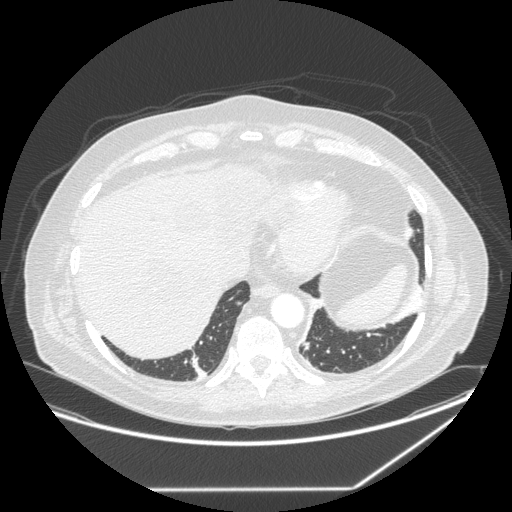
Axial chest CT slice 84 of 258 (counted from the lowest slice); 1.25 mm thick, image width 440 mm. Pulmonary nodule outlined by three of the four readers; box left=235, top=301, right=242, bottom=306 (the union of the readers' outlines on this slice); the three outlines give a longest diameter on this slice between 3.6 and 6.5 mm. The readers' ratings, as ranges where they differ, for the whole nodule: texture 5/5 (solid) from all three readers; margin from 4/5 to 5/5 (circumscribed) across the three readers; sphericity from 4/5 to 5/5 (round) across the three readers; calcification absent, all three readers agreeing; internal structure soft tissue, all three readers agreeing; subtlety 3–5/5 (the readers disagree); malignancy likelihood 2–3/5 (the readers disagree). Scale key (1–5): texture non-solid→solid, margin indistinct→circumscribed, sphericity linear→round, subtlety extremely subtle→obvious, malignancy likelihood highly unlikely→highly suspicious of cancer. Box edges are in pixels from the top-left corner of the image.
Acquired at 120 kVp and reconstructed with the STANDARD kernel.